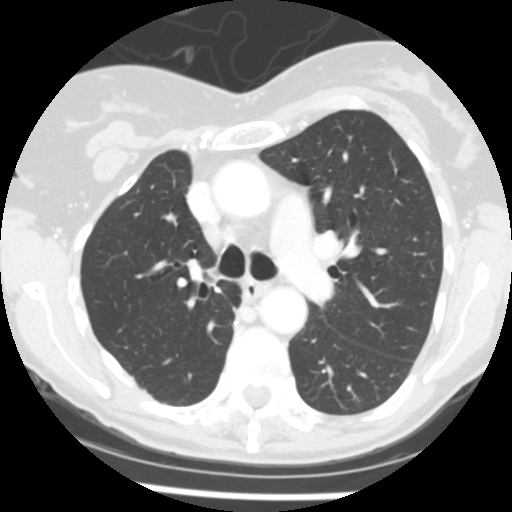
This is axial slice 158 of 245 (slice 1 is the lowest) of a chest CT; the image is 280 mm wide and the slice is 2.50 mm thick. Pulmonary nodule outlined by all four readers, one of them on this slice; box left=227, top=321, right=233, bottom=326 (the one reader's outline on this slice); longest diameter on this slice 3.7 mm. Ratings, median across the readers with their spread, for the whole nodule: texture 5/5 (solid) from all four readers; margin 4/5 at the median of four readers, spread 3/5 to 5/5 (circumscribed); median sphericity 3.5/5 (readers ranged 2/5 to 5/5 (round)); calcification absent, all four readers agreeing; internal structure soft tissue from all four readers; median subtlety 4/5 (readers ranged 4–5); malignancy likelihood 4/5 at the median of four readers, spread 3–5. Scale key (1–5): texture non-solid→solid, margin indistinct→circumscribed, sphericity linear→round, subtlety extremely subtle→obvious, malignancy likelihood highly unlikely→highly suspicious of cancer. Box edges are in pixels from the top-left corner of the image.
Scan settings: 120 kVp, STANDARD reconstruction kernel.